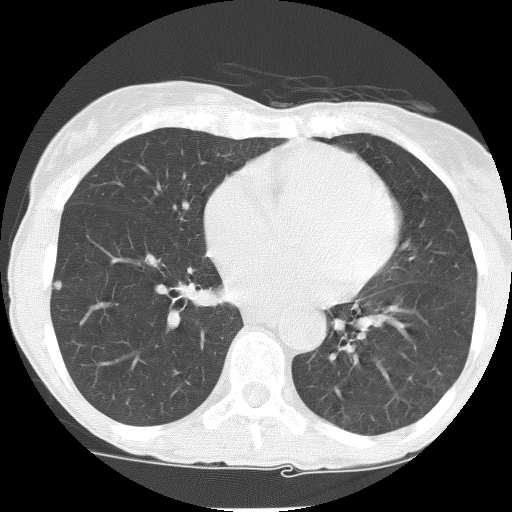
Axial chest CT slice 61 of 127 (counted from the lowest slice); tube voltage 140 kVp, convolution kernel BONE; slices 2.50 mm thick, image width 268 mm.
Pulmonary nodule outlined by all four readers; box left=53, top=280, right=62, bottom=291 (the union of the readers' outlines on this slice); median longest diameter on this slice 5.7 mm (readers' outlines 4.2–6.1 mm). Ratings, median across the readers with their spread, for the whole nodule: median texture 5/5 (solid) (readers ranged 3/5 (part-solid) to 5/5 (solid)); median margin 4/5 (readers ranged 3/5 to 5/5 (circumscribed)); sphericity 4/5 from all four readers; calcification absent from all four readers; internal structure soft tissue from all four readers; subtlety 4/5 from all four readers; median malignancy likelihood 3/5 (readers ranged 2–3). Scale key (1–5): texture non-solid→solid, margin indistinct→circumscribed, sphericity linear→round, subtlety extremely subtle→obvious, malignancy likelihood highly unlikely→highly suspicious of cancer. Box edges are in pixels from the top-left corner of the image.